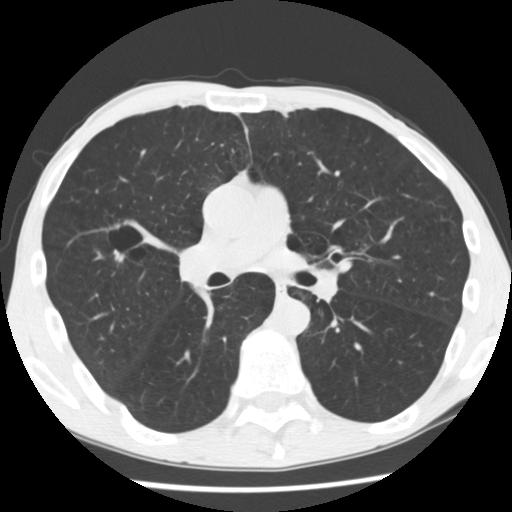
Chest CT, axial plane, 120 kVp, kernel STANDARD. Slice 159/292 from the bottom of the scan; thickness 2.50 mm; image width 330 mm.
Pulmonary nodule outlined three times (the source holds two more outlines, not used), one of them on this slice; box left=103, top=220, right=129, bottom=262 (the one reader's outline on this slice); longest diameter on this slice 27.7 mm. Ratings, median across the readers with their spread, for the whole nodule: texture 5/5 (solid) from all three readers; median margin 3/5 (readers ranged 2/5 to 4/5); median sphericity 3/5 (ovoid) (readers ranged 2/5 to 4/5); calcification absent from all three readers; internal structure soft tissue from all three readers; subtlety 4/5 at the median of three readers, spread 4–5; malignancy likelihood 5/5 at the median of three readers, spread 3–5. Scale key (1–5): texture non-solid→solid, margin indistinct→circumscribed, sphericity linear→round, subtlety extremely subtle→obvious, malignancy likelihood highly unlikely→highly suspicious of cancer. Box edges are in pixels from the top-left corner of the image.